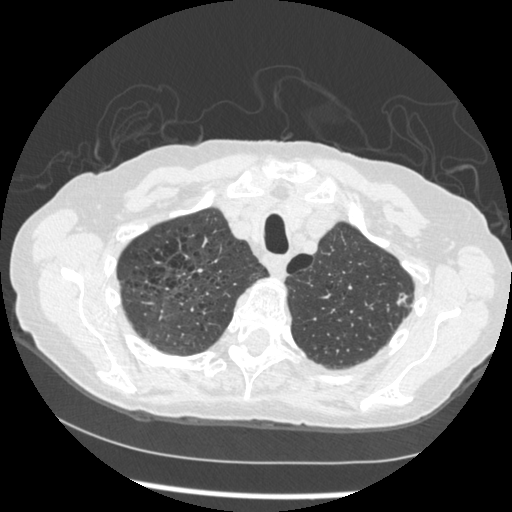
This is axial slice 388 of 461 (slice 1 is the lowest) of a chest CT; the image is 330 mm wide and the slice is 1.25 mm thick. Pulmonary nodule, outlined by all four readers, three of them on this slice. Box on this slice left=397, top=292, right=408, bottom=306, the union of the readers' outlines on this slice; median longest diameter on this slice 9.2 mm (readers' outlines 9.1–9.5 mm). Ratings, median across the readers with their spread, for the whole nodule: texture 5/5 (solid) at the median of four readers, spread 3/5 (part-solid) to 5/5 (solid); median margin 4/5 (readers ranged 2/5 to 5/5 (circumscribed)); median sphericity 4/5 (readers ranged 2/5 to 5/5 (round)); calcification absent, all four readers agreeing; internal structure soft tissue, all four readers agreeing; subtlety 4.5/5 at the median of four readers, spread 3–5; median malignancy likelihood 3/5 (readers ranged 2–4). Scale key (1–5): texture non-solid→solid, margin indistinct→circumscribed, sphericity linear→round, subtlety extremely subtle→obvious, malignancy likelihood highly unlikely→highly suspicious of cancer. Box edges are in pixels from the top-left corner of the image.
Scan settings: 120 kVp, STANDARD reconstruction kernel.